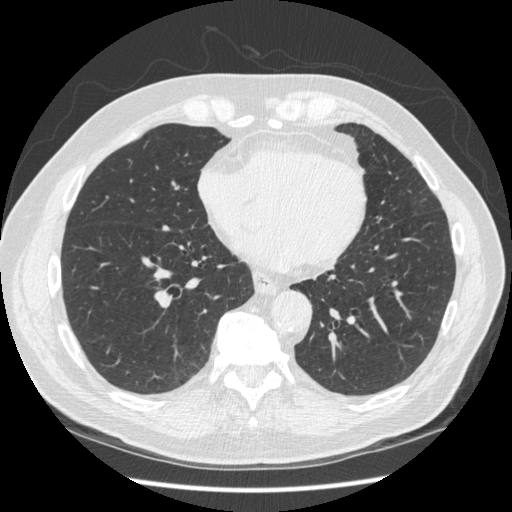
Axial slice 167 of 477 of a chest CT (slice 1 is the lowest), reconstructed with the STANDARD kernel at 120 kVp; 1.25 mm slice thickness and 360 mm image width.
The readers outlined no nodule of 3 mm or more on this slice.